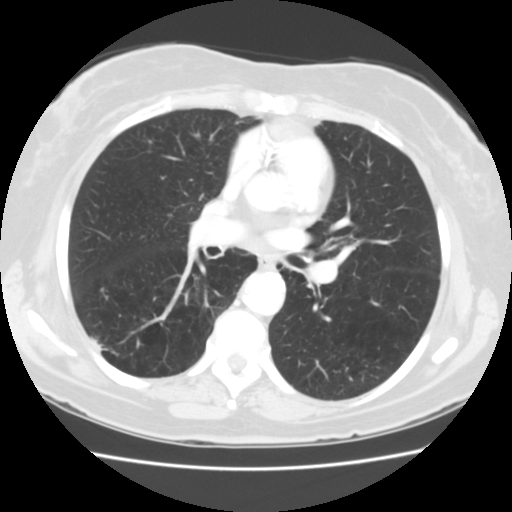
Axial chest CT slice 79 of 133 (counted from the lowest slice); 2.50 mm thick, image width 320 mm. None of the four readers outlined a nodule of 3 mm or more on this slice.
Acquired at 120 kVp and reconstructed with the STANDARD kernel.